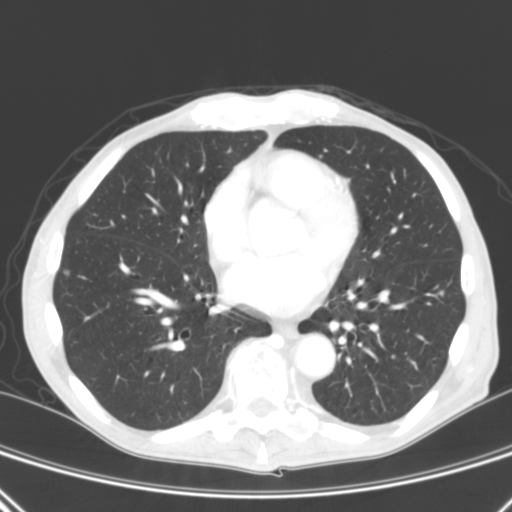
Chest CT, axial plane, 120 kVp, kernel B. Slice 118/290 from the bottom of the scan; thickness 2.00 mm; image width 327 mm.
Pulmonary nodule outlined by two of the four readers; box left=63, top=269, right=69, bottom=276 (the union of the readers' outlines on this slice); median longest diameter on this slice 4.9 mm (readers' outlines 4.6–5.1 mm). Median ratings and the readers' spread, for the whole nodule: median texture 4/5 (readers ranged 3/5 (part-solid) to 5/5 (solid)); margin 3/5 at the median of two readers, spread 2/5 to 4/5; sphericity 4/5 from both readers; calcification absent, both readers agreeing; internal structure soft tissue from both readers; subtlety 4.5/5 at the median of two readers, spread 4–5; malignancy likelihood 3/5, both readers agreeing. Scale key (1–5): texture non-solid→solid, margin indistinct→circumscribed, sphericity linear→round, subtlety extremely subtle→obvious, malignancy likelihood highly unlikely→highly suspicious of cancer. Box edges are in pixels from the top-left corner of the image.